Axial slice 167 of 368 of a chest CT (slice 1 is the lowest), reconstructed with the B70f kernel at 120 kVp; 2.00 mm slice thickness and 319 mm image width.
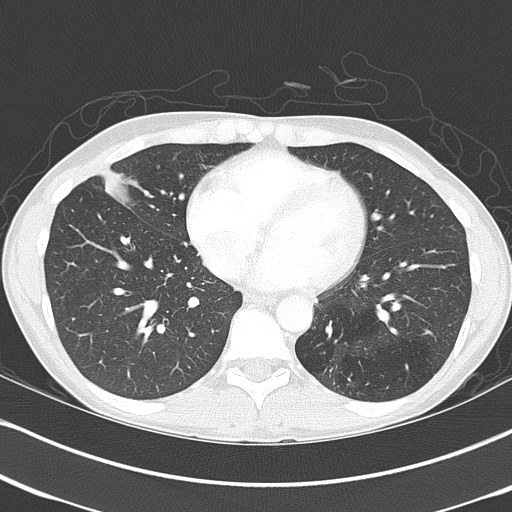
Pulmonary nodule outlined by all four readers; box left=99, top=167, right=138, bottom=209 (the union of the readers' outlines on this slice); the four outlines give a longest diameter on this slice between 18.6 and 32.2 mm. Ratings across the readers, for the whole nodule: texture 5/5 (solid) from all four readers; margin from 2/5 to 5/5 (circumscribed) across the four readers; sphericity from 2/5 to 3/5 (ovoid) across the four readers; calcification split among the readers: laminated calcification (one), absent (one), popcorn calcification (one), non-central calcification (one); internal structure soft tissue from all four readers; subtlety 5/5, all four readers agreeing; malignancy likelihood 1–5/5 (the readers disagree). Scale key (1–5): texture non-solid→solid, margin indistinct→circumscribed, sphericity linear→round, subtlety extremely subtle→obvious, malignancy likelihood highly unlikely→highly suspicious of cancer. Box edges are in pixels from the top-left corner of the image.